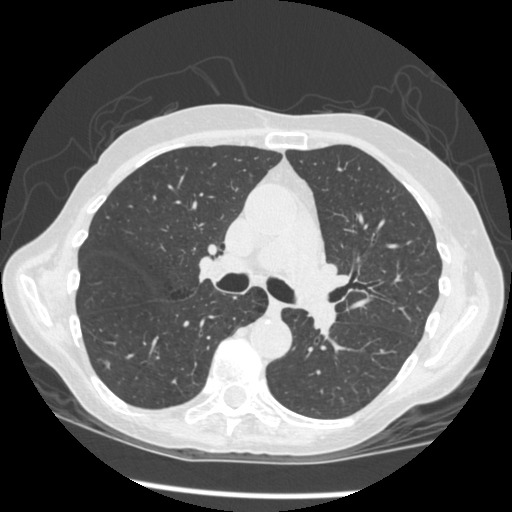
Axial chest CT slice 274 of 461 (counted from the lowest slice); 1.25 mm thick, image width 330 mm. Pulmonary nodule, outlined by three of the four readers. Box on this slice left=104, top=360, right=111, bottom=370, the union of the readers' outlines on this slice; median longest diameter on this slice 6.1 mm (readers' outlines 4.3–7.2 mm). Ratings, median across the readers with their spread, for the whole nodule: median texture 5/5 (solid) (readers ranged 4/5 to 5/5 (solid)); median margin 4/5 (readers ranged 3/5 to 5/5 (circumscribed)); sphericity 4/5 at the median of three readers, spread 4/5 to 5/5 (round); calcification absent, all three readers agreeing; internal structure soft tissue from all three readers; median subtlety 3/5 (readers ranged 2–4); malignancy likelihood 2/5 at the median of three readers, spread 2–4. Scale key (1–5): texture non-solid→solid, margin indistinct→circumscribed, sphericity linear→round, subtlety extremely subtle→obvious, malignancy likelihood highly unlikely→highly suspicious of cancer. Box edges are in pixels from the top-left corner of the image.
Tube voltage 120 kVp; convolution kernel STANDARD.